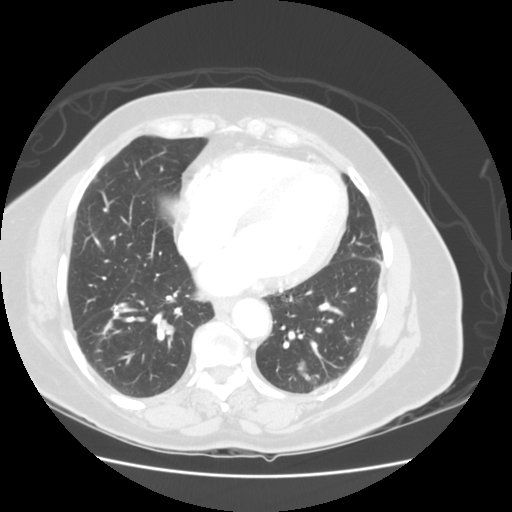
This is axial slice 40 of 114 (slice 1 is the lowest) of a chest CT; the image is 360 mm wide and the slice is 2.50 mm thick. Pulmonary nodule, outlined by three of the four readers, two of them on this slice. Box on this slice left=297, top=358, right=313, bottom=381, the union of the readers' outlines on this slice; median longest diameter on this slice 15.3 mm (readers' outlines 13.0–17.6 mm). Median ratings and the readers' spread, for the whole nodule: texture 5/5 (solid) from all three readers; median margin 4/5 (readers ranged 4/5 to 5/5 (circumscribed)); sphericity 3/5 (ovoid), all three readers agreeing; calcification absent, all three readers agreeing; internal structure soft tissue from all three readers; subtlety 5/5 from all three readers; malignancy likelihood 5/5 at the median of three readers, spread 2–5. Scale key (1–5): texture non-solid→solid, margin indistinct→circumscribed, sphericity linear→round, subtlety extremely subtle→obvious, malignancy likelihood highly unlikely→highly suspicious of cancer. Box edges are in pixels from the top-left corner of the image.
Tube voltage 120 kVp; convolution kernel STANDARD.